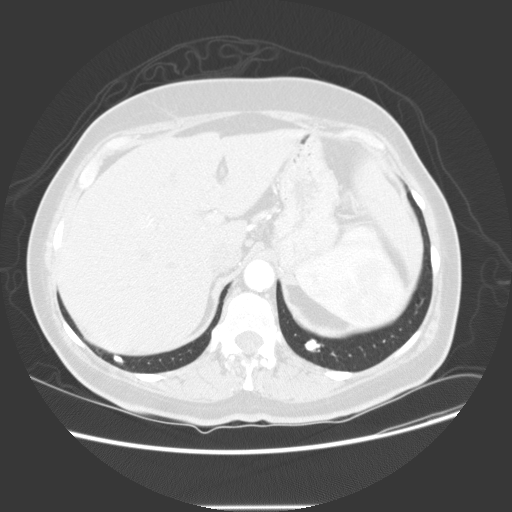
Chest CT, axial plane, 120 kVp, kernel STANDARD. Slice 25/133 from the bottom of the scan; thickness 2.50 mm; image width 380 mm.
Two pulmonary nodules are outlined on this slice; from the image's left to its right: (1) Pulmonary nodule outlined by all four readers; box left=113, top=354, right=123, bottom=364 (the union of the readers' outlines on this slice); median longest diameter on this slice 7.9 mm (readers' outlines 6.8–8.7 mm). Median ratings and the readers' spread, for the whole nodule: texture 5/5 (solid), all four readers agreeing; margin 5/5 (circumscribed) at the median of four readers, spread 4/5 to 5/5 (circumscribed); sphericity 3.5/5 at the median of four readers, spread 3/5 (ovoid) to 4/5; calcification split among the readers: absent (two), solid calcification (two); internal structure soft tissue, all four readers agreeing; median subtlety 4.5/5 (readers ranged 3–5); median malignancy likelihood 1.5/5 (readers ranged 1–3). (2) Pulmonary nodule outlined by all four readers; box left=304, top=339, right=320, bottom=352 (the union of the readers' outlines on this slice); the four outlines give a longest diameter on this slice between 9.9 and 11.2 mm. Ratings across the readers, for the whole nodule: texture 5/5 (solid) from all four readers; margin from 4/5 to 5/5 (circumscribed) across the four readers; sphericity from 2/5 to 5/5 (round) across the four readers; calcification split among the readers: absent (two), solid calcification (two); internal structure soft tissue from all four readers; subtlety from 4/5 to 5/5 across the four readers; malignancy likelihood rated between 1 and 3 out of 5 by the four readers. Scale key (1–5): texture non-solid→solid, margin indistinct→circumscribed, sphericity linear→round, subtlety extremely subtle→obvious, malignancy likelihood highly unlikely→highly suspicious of cancer. Box edges are in pixels from the top-left corner of the image.